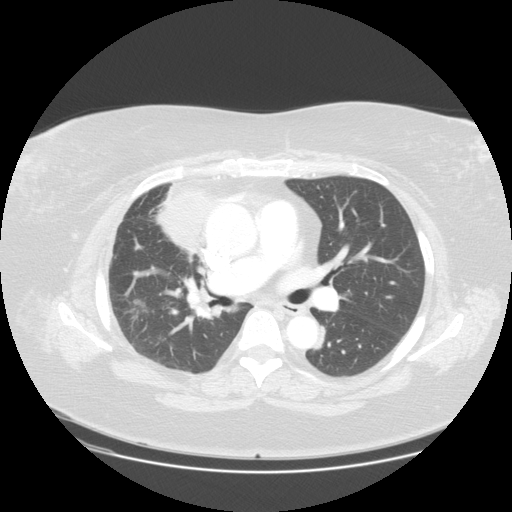
Axial chest CT slice 81 of 131 (counted from the lowest slice); tube voltage 120 kVp, convolution kernel STANDARD; slices 2.50 mm thick, image width 400 mm.
Pulmonary nodule at left=134, top=299, right=146, bottom=307 (box = the union of the readers' outlines on this slice), outlined by all four readers, two of them on this slice; median longest diameter on this slice 7.7 mm (readers' outlines 4.6–10.9 mm). Median ratings and the readers' spread, for the whole nodule: texture 5/5 (solid), all four readers agreeing; margin 4/5 at the median of four readers, spread 3/5 to 5/5 (circumscribed); sphericity 4/5 at the median of four readers, spread 4/5 to 5/5 (round); calcification absent, all four readers agreeing; internal structure soft tissue from all four readers; subtlety 5/5 from all four readers; median malignancy likelihood 4.5/5 (readers ranged 3–5). Scale key (1–5): texture non-solid→solid, margin indistinct→circumscribed, sphericity linear→round, subtlety extremely subtle→obvious, malignancy likelihood highly unlikely→highly suspicious of cancer. Box edges are in pixels from the top-left corner of the image.